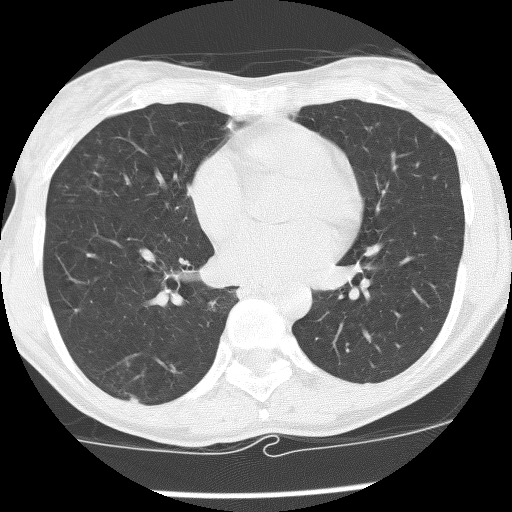
Axial slice 66 of 131 of a chest CT (slice 1 is the lowest), reconstructed with the BONE kernel at 140 kVp; 2.50 mm slice thickness and 280 mm image width.
Pulmonary nodule outlined by one of the four readers; box left=129, top=396, right=138, bottom=404 (that reader's outline on this slice); longest diameter on this slice 6.6 mm. Ratings by that reader, for the whole nodule: texture 4/5; margin 4/5; sphericity 3/5 (ovoid); calcification absent; internal structure soft tissue; subtlety 3/5; malignancy likelihood 1/5. Scale key (1–5): texture non-solid→solid, margin indistinct→circumscribed, sphericity linear→round, subtlety extremely subtle→obvious, malignancy likelihood highly unlikely→highly suspicious of cancer. Box edges are in pixels from the top-left corner of the image.